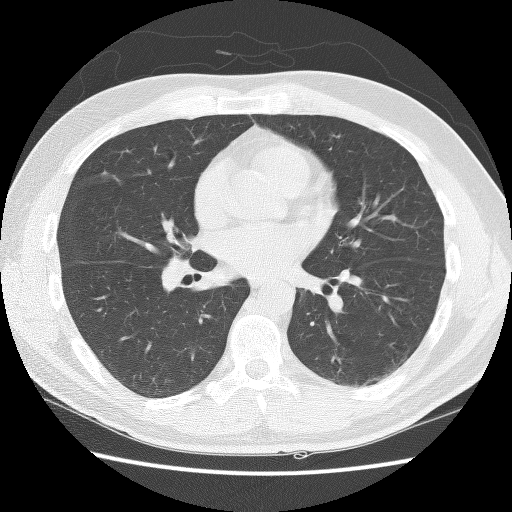
Chest CT, axial plane, 140 kVp, kernel BONE. Slice 67/127 from the bottom of the scan; thickness 2.50 mm; image width 340 mm.
Pulmonary nodule outlined by three of the four readers, two of them on this slice; box left=113, top=176, right=120, bottom=181 (the union of the readers' outlines on this slice); longest diameter on this slice 4.5 mm on average over the two outlines (4.3–4.7 mm). The readers' prevailing ratings and who disagreed, for the whole nodule: texture 5/5 (solid) by two of three readers; the rest gave 4/5 (one); margin split among the readers: 3/5 (one), 4/5 (one), 5/5 (circumscribed) (one); most readers (two of three) put sphericity at 2/5, others 4/5 (one); calcification absent from all three readers; internal structure soft tissue from all three readers; subtlety split among the readers: 2/5 (one), 3/5 (one), 4/5 (one); malignancy likelihood 2/5 by two of three readers; the rest gave 1/5 (one). Scale key (1–5): texture non-solid→solid, margin indistinct→circumscribed, sphericity linear→round, subtlety extremely subtle→obvious, malignancy likelihood highly unlikely→highly suspicious of cancer. Box edges are in pixels from the top-left corner of the image.